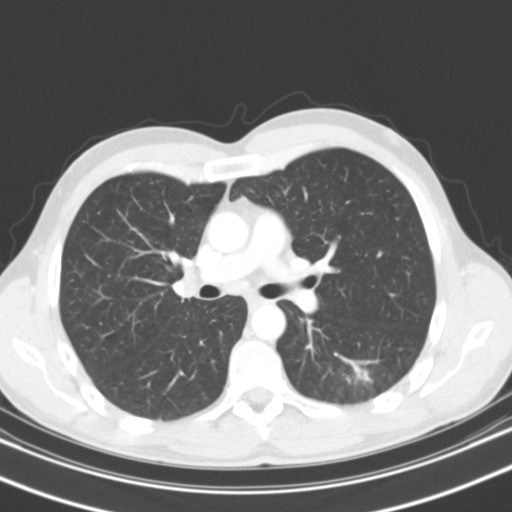
One axial slice (70 of 119, counting up from the lowest) of a chest CT acquired at 130 kVp with the B31s kernel; the image is 333 mm wide and the slice is 3.00 mm thick.
Pulmonary nodule at left=355, top=367, right=376, bottom=391 (box = the union of the readers' outlines on this slice), outlined by all four readers; the four outlines give a longest diameter on this slice between 10.2 and 16.1 mm. The readers' ratings, as ranges where they differ, for the whole nodule: texture from 4/5 to 5/5 (solid) across the four readers; margin from 1/5 (indistinct) to 4/5 across the four readers; sphericity from 3/5 (ovoid) to 5/5 (round) across the four readers; calcification absent from all four readers; internal structure: soft tissue (three), air (one); subtlety 5/5, all four readers agreeing; malignancy likelihood 2–5/5 (the readers disagree). Scale key (1–5): texture non-solid→solid, margin indistinct→circumscribed, sphericity linear→round, subtlety extremely subtle→obvious, malignancy likelihood highly unlikely→highly suspicious of cancer. Box edges are in pixels from the top-left corner of the image.